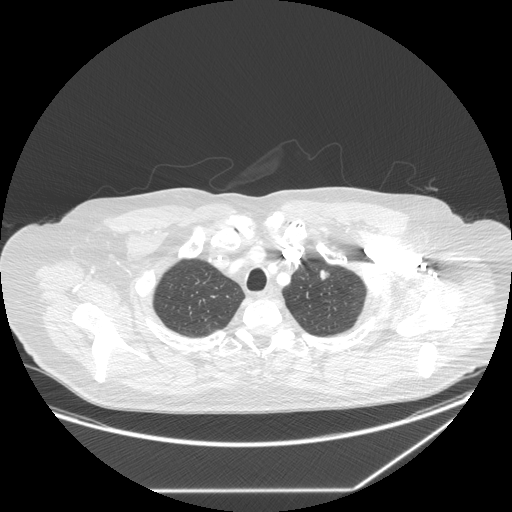
Slice 222/258 of a chest CT, counting up from the lowest; image width 440 mm, slice thickness 1.25 mm. Pulmonary nodule at left=320, top=269, right=329, bottom=281 (box = the union of the readers' outlines on this slice), outlined by all four readers; median longest diameter on this slice 9.4 mm (readers' outlines 7.4–10.1 mm). Ratings, median across the readers with their spread, for the whole nodule: texture 5/5 (solid), all four readers agreeing; margin 4.5/5 at the median of four readers, spread 4/5 to 5/5 (circumscribed); sphericity 3.5/5 at the median of four readers, spread 3/5 (ovoid) to 5/5 (round); calcification absent, all four readers agreeing; internal structure soft tissue from all four readers; median subtlety 5/5 (readers ranged 4–5); malignancy likelihood 3.5/5 at the median of four readers, spread 3–4. Scale key (1–5): texture non-solid→solid, margin indistinct→circumscribed, sphericity linear→round, subtlety extremely subtle→obvious, malignancy likelihood highly unlikely→highly suspicious of cancer. Box edges are in pixels from the top-left corner of the image.
Scan settings: 120 kVp, STANDARD reconstruction kernel.